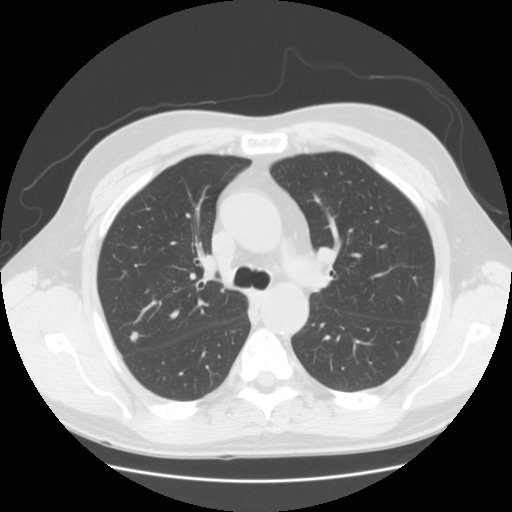
Chest CT, axial plane, 120 kVp, kernel STANDARD. Slice 89/133 from the bottom of the scan; thickness 2.50 mm; image width 360 mm.
Pulmonary nodule, outlined by all four readers. Box on this slice left=129, top=331, right=139, bottom=343, the union of the readers' outlines on this slice; longest diameter on this slice 6.6–9.2 mm across the four outlines. The readers' ratings, as ranges where they differ, for the whole nodule: texture 5/5 (solid), all four readers agreeing; margin from 4/5 to 5/5 (circumscribed) across the four readers; sphericity from 3/5 (ovoid) to 5/5 (round) across the four readers; calcification absent from all four readers; internal structure soft tissue, all four readers agreeing; subtlety from 4/5 to 5/5 across the four readers; malignancy likelihood from 2/5 to 4/5 across the four readers. Scale key (1–5): texture non-solid→solid, margin indistinct→circumscribed, sphericity linear→round, subtlety extremely subtle→obvious, malignancy likelihood highly unlikely→highly suspicious of cancer. Box edges are in pixels from the top-left corner of the image.